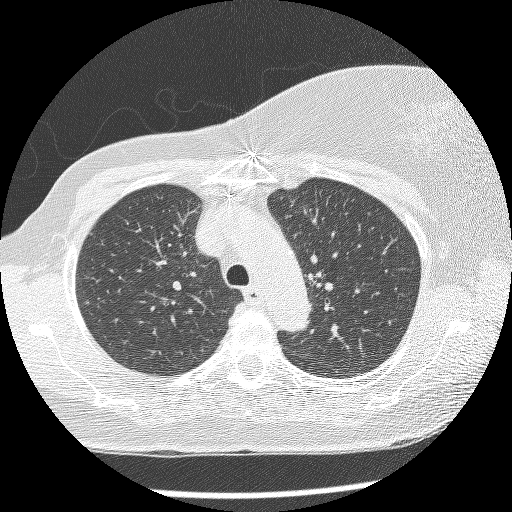
One axial slice (171 of 220, counting up from the lowest) of a chest CT acquired at 120 kVp with the BONE kernel; the image is 306 mm wide and the slice is 1.25 mm thick.
Pulmonary nodule outlined by one of the four readers; box left=85, top=301, right=89, bottom=305 (that reader's outline on this slice); longest diameter on this slice 3.0 mm. Ratings by that reader, for the whole nodule: texture 5/5 (solid); margin 5/5 (circumscribed); sphericity 5/5 (round); calcification absent; internal structure soft tissue; subtlety 4/5; malignancy likelihood 1/5. Scale key (1–5): texture non-solid→solid, margin indistinct→circumscribed, sphericity linear→round, subtlety extremely subtle→obvious, malignancy likelihood highly unlikely→highly suspicious of cancer. Box edges are in pixels from the top-left corner of the image.